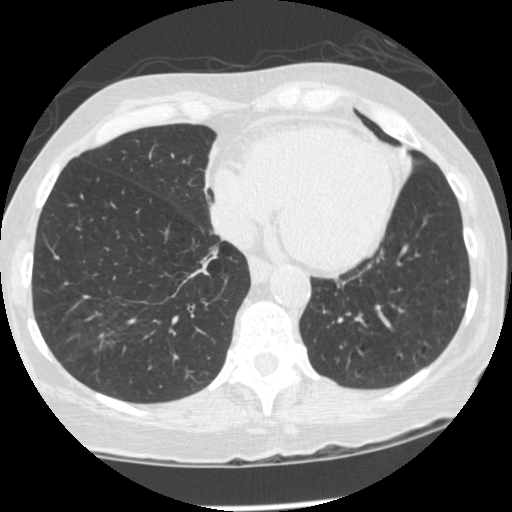
One axial slice (119 of 474, counting up from the lowest) of a chest CT acquired at 120 kVp with the STANDARD kernel; the image is 320 mm wide and the slice is 1.25 mm thick.
Pulmonary nodule, outlined by three of the four readers, two of them on this slice. Box on this slice left=460, top=303, right=465, bottom=308, the union of the readers' outlines on this slice; longest diameter on this slice 4.0 mm on average over the two outlines (4.0 mm). Ratings, by the readers' most common answer with dissent counted, for the whole nodule: most readers (two of three) put texture at 4/5, others 5/5 (solid) (one); margin split among the readers: 3/5 (one), 4/5 (one), 5/5 (circumscribed) (one); sphericity split among the readers: 2/5 (one), 3/5 (ovoid) (one), 4/5 (one); calcification absent, all three readers agreeing; internal structure soft tissue, all three readers agreeing; subtlety split among the readers: 3/5 (one), 4/5 (one), 5/5 (one); malignancy likelihood 2/5 by two of three readers; the rest gave 3/5 (one). Scale key (1–5): texture non-solid→solid, margin indistinct→circumscribed, sphericity linear→round, subtlety extremely subtle→obvious, malignancy likelihood highly unlikely→highly suspicious of cancer. Box edges are in pixels from the top-left corner of the image.